One axial slice (174 of 270, counting up from the lowest) of a chest CT acquired at 120 kVp with the BONE kernel; the image is 360 mm wide and the slice is 1.25 mm thick.
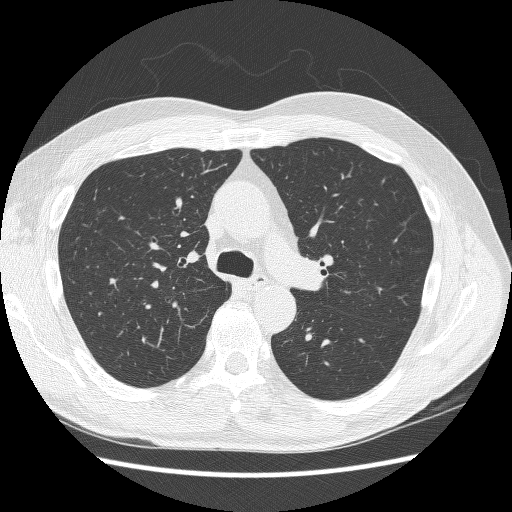
This slice carries no reader outline of a nodule 3 mm or larger.